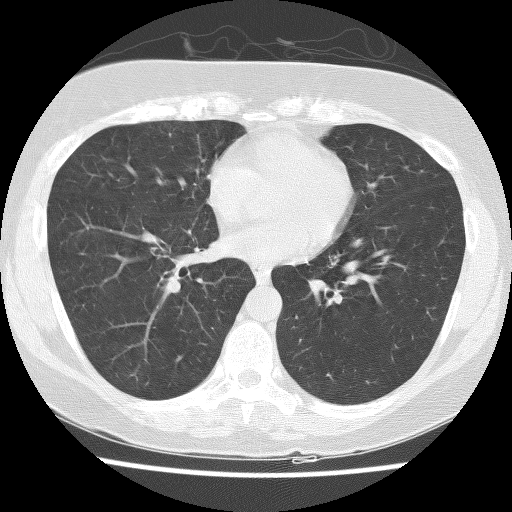
Axial chest CT slice 58 of 123 (counted from the lowest slice); tube voltage 140 kVp, convolution kernel BONE; slices 2.50 mm thick, image width 291 mm.
None of the four readers outlined a nodule of 3 mm or more on this slice.